Axial chest CT slice 153 of 275 (counted from the lowest slice); tube voltage 120 kVp, convolution kernel D; slices 1.00 mm thick, image width 400 mm.
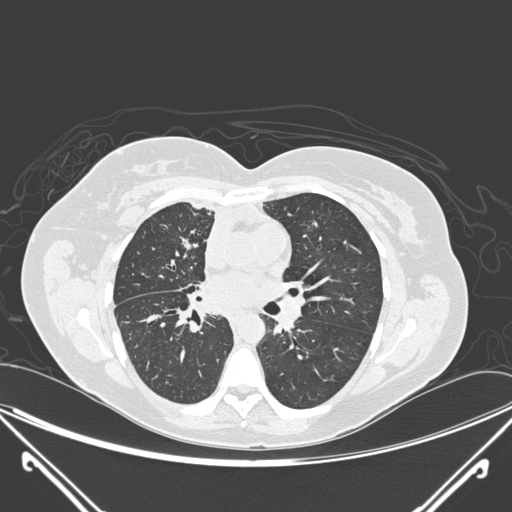
Pulmonary nodule outlined by all four readers; box left=180, top=237, right=199, bottom=253 (the union of the readers' outlines on this slice); longest diameter on this slice 13.6 mm on average over the four outlines (10.6–17.6 mm). Ratings, by the readers' most common answer with dissent counted, for the whole nodule: texture 5/5 (solid), all four readers agreeing; margin 4/5 by two of four readers; the rest gave 3/5 (one), 5/5 (circumscribed) (one); sphericity 2/5 by two of four readers; the rest gave 3/5 (ovoid) (one), 5/5 (round) (one); calcification absent by three of four readers, central calcification (one); internal structure soft tissue, all four readers agreeing; subtlety 5/5 from all four readers; malignancy likelihood split among the readers: 1/5 (one), 3/5 (one), 4/5 (one), 5/5 (one). Scale key (1–5): texture non-solid→solid, margin indistinct→circumscribed, sphericity linear→round, subtlety extremely subtle→obvious, malignancy likelihood highly unlikely→highly suspicious of cancer. Box edges are in pixels from the top-left corner of the image.